Axial slice 101 of 133 of a chest CT (slice 1 is the lowest), reconstructed with the STANDARD kernel at 120 kVp; 2.50 mm slice thickness and 320 mm image width.
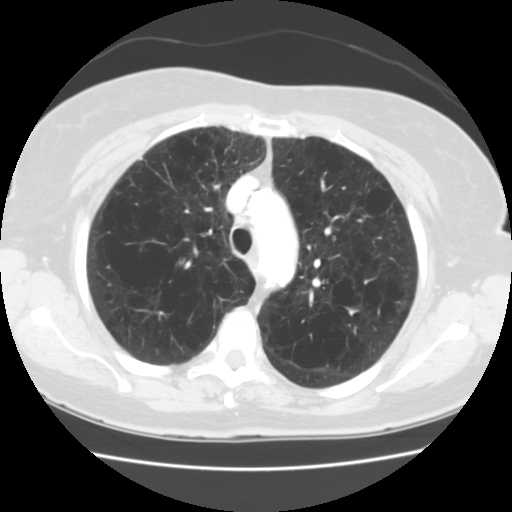
No nodule 3 mm or larger was outlined here by any reader.